Chest CT, axial plane, 120 kVp, kernel STANDARD. Slice 270/519 from the bottom of the scan; thickness 1.25 mm; image width 330 mm.
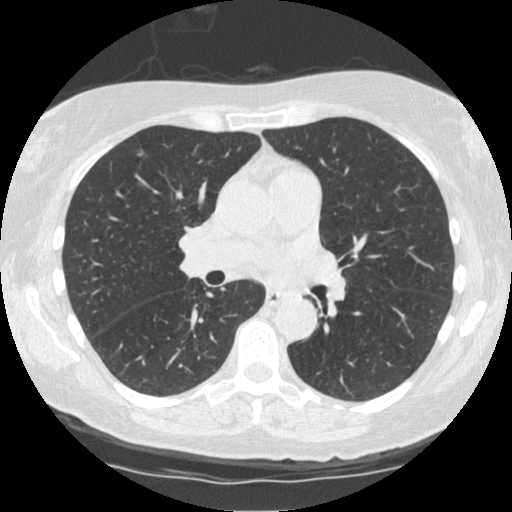
Pulmonary nodule outlined by all four readers, three of them on this slice; box left=136, top=148, right=145, bottom=157 (the union of the readers' outlines on this slice); median longest diameter on this slice 6.1 mm (readers' outlines 5.5–6.1 mm). Median ratings and the readers' spread, for the whole nodule: texture 5/5 (solid) from all four readers; margin 4.5/5 at the median of four readers, spread 4/5 to 5/5 (circumscribed); sphericity 3.5/5 at the median of four readers, spread 3/5 (ovoid) to 5/5 (round); calcification absent, all four readers agreeing; internal structure soft tissue from all four readers; median subtlety 5/5 (readers ranged 4–5); median malignancy likelihood 3/5 (readers ranged 2–3). Scale key (1–5): texture non-solid→solid, margin indistinct→circumscribed, sphericity linear→round, subtlety extremely subtle→obvious, malignancy likelihood highly unlikely→highly suspicious of cancer. Box edges are in pixels from the top-left corner of the image.